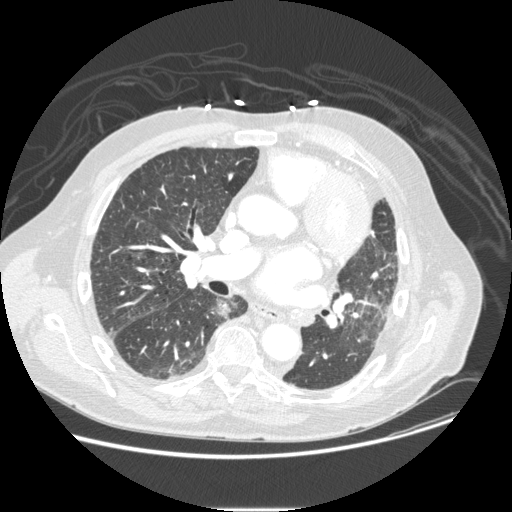
Axial chest CT slice 140 of 232 (counted from the lowest slice); tube voltage 120 kVp, convolution kernel STANDARD; slices 1.25 mm thick, image width 400 mm.
Pulmonary nodule, outlined by three of the four readers. Box on this slice left=212, top=298, right=240, bottom=319, the union of the readers' outlines on this slice; median longest diameter on this slice 18.2 mm (readers' outlines 11.4–22.2 mm). Ratings, median across the readers with their spread, for the whole nodule: texture 1/5 (non-solid) at the median of three readers, spread 1/5 (non-solid) to 2/5; median margin 3/5 (readers ranged 2/5 to 3/5); sphericity 3/5 (ovoid) at the median of three readers, spread 2/5 to 4/5; calcification absent from all three readers; internal structure soft tissue, all three readers agreeing; subtlety 4/5 at the median of three readers, spread 3–4; malignancy likelihood 4/5 at the median of three readers, spread 2–4. Scale key (1–5): texture non-solid→solid, margin indistinct→circumscribed, sphericity linear→round, subtlety extremely subtle→obvious, malignancy likelihood highly unlikely→highly suspicious of cancer. Box edges are in pixels from the top-left corner of the image.